Chest CT, axial plane, 120 kVp, kernel B30f. Slice 228/493 from the bottom of the scan; thickness 0.75 mm; image width 390 mm.
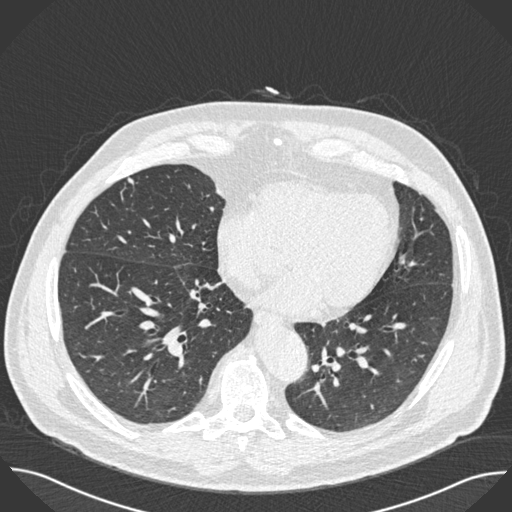
Pulmonary nodule at left=127, top=177, right=135, bottom=185 (box = the union of the readers' outlines on this slice), outlined by three of the four readers; the three outlines give a longest diameter on this slice between 6.1 and 7.0 mm. The readers' ratings, as ranges where they differ, for the whole nodule: texture 5/5 (solid) from all three readers; margin from 1/5 (indistinct) to 5/5 (circumscribed) across the three readers; sphericity from 3/5 (ovoid) to 4/5 across the three readers; calcification absent from all three readers; internal structure soft tissue, all three readers agreeing; subtlety from 3/5 to 5/5 across the three readers; malignancy likelihood 3/5, all three readers agreeing. Scale key (1–5): texture non-solid→solid, margin indistinct→circumscribed, sphericity linear→round, subtlety extremely subtle→obvious, malignancy likelihood highly unlikely→highly suspicious of cancer. Box edges are in pixels from the top-left corner of the image.